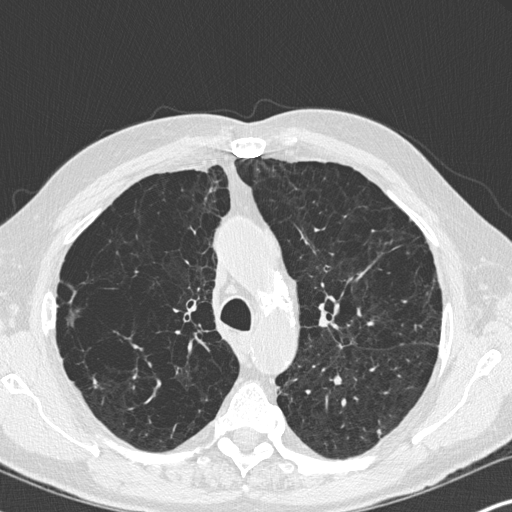
Slice 224/347 of a chest CT, counting up from the lowest; image width 320 mm, slice thickness 1.00 mm. Pulmonary nodule outlined by all four readers; box left=376, top=428, right=382, bottom=438 (the union of the readers' outlines on this slice); median longest diameter on this slice 4.6 mm (readers' outlines 4.2–5.9 mm). Ratings, median across the readers with their spread, for the whole nodule: texture 5/5 (solid) from all four readers; margin 4.5/5 at the median of four readers, spread 2/5 to 5/5 (circumscribed); sphericity 3.5/5 at the median of four readers, spread 3/5 (ovoid) to 4/5; calcification absent, all four readers agreeing; internal structure soft tissue, all four readers agreeing; subtlety 4/5 at the median of four readers, spread 4–5; malignancy likelihood 3/5, all four readers agreeing. Scale key (1–5): texture non-solid→solid, margin indistinct→circumscribed, sphericity linear→round, subtlety extremely subtle→obvious, malignancy likelihood highly unlikely→highly suspicious of cancer. Box edges are in pixels from the top-left corner of the image.
Scan settings: 120 kVp, B45f reconstruction kernel.